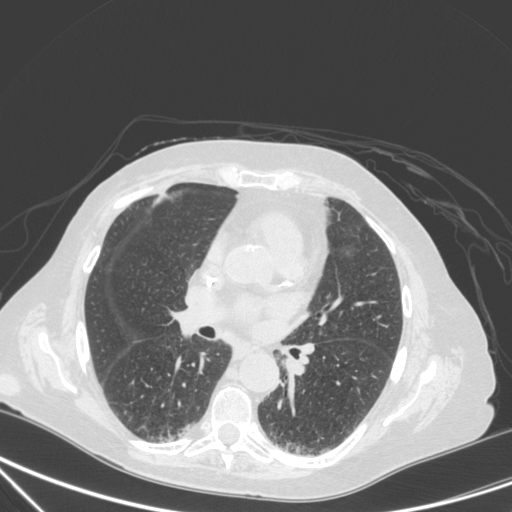
Axial chest CT slice 171 of 350 (counted from the lowest slice); tube voltage 120 kVp, convolution kernel C; slices 1.50 mm thick, image width 371 mm.
Pulmonary nodule at left=154, top=193, right=166, bottom=203 (box = that reader's outline on this slice), outlined by one of the four readers; longest diameter on this slice 10.9 mm. Ratings by that reader, for the whole nodule: texture 5/5 (solid); margin 4/5; sphericity 2/5; calcification absent; internal structure soft tissue; subtlety 5/5; malignancy likelihood 4/5. Scale key (1–5): texture non-solid→solid, margin indistinct→circumscribed, sphericity linear→round, subtlety extremely subtle→obvious, malignancy likelihood highly unlikely→highly suspicious of cancer. Box edges are in pixels from the top-left corner of the image.